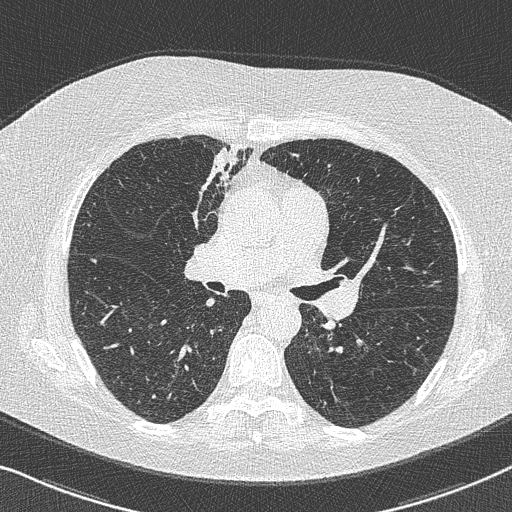
Axial chest CT slice 443 of 733 (counted from the lowest slice); tube voltage 120 kVp, convolution kernel B50f; slices 0.60 mm thick, image width 326 mm.
Pulmonary nodule at left=410, top=366, right=416, bottom=377 (box = the one reader's outline on this slice), outlined by all four readers, one of them on this slice; longest diameter on this slice 7.7 mm. The readers' prevailing ratings and who disagreed, for the whole nodule: texture 5/5 (solid) from all four readers; margin 3/5 by two of four readers; the rest gave 4/5 (one), 5/5 (circumscribed) (one); most readers (three of four) put sphericity at 3/5 (ovoid), others 5/5 (round) (one); calcification absent, all four readers agreeing; internal structure soft tissue from all four readers; subtlety split among the readers: 4/5 (two), 5/5 (two); malignancy likelihood split among the readers: 3/5 (two), 4/5 (two). Scale key (1–5): texture non-solid→solid, margin indistinct→circumscribed, sphericity linear→round, subtlety extremely subtle→obvious, malignancy likelihood highly unlikely→highly suspicious of cancer. Box edges are in pixels from the top-left corner of the image.